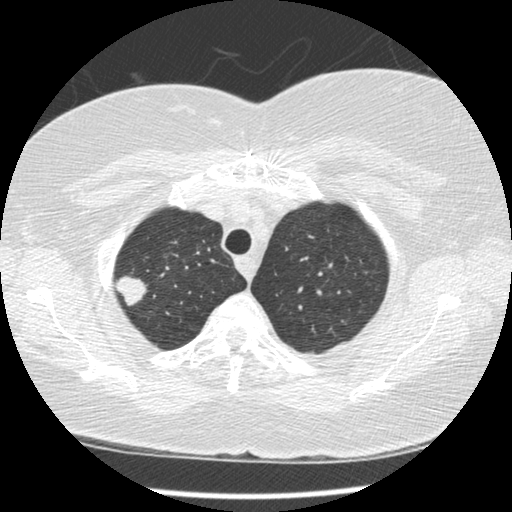
Axial chest CT slice 307 of 375 (counted from the lowest slice); tube voltage 120 kVp, convolution kernel STANDARD; slices 1.25 mm thick, image width 320 mm.
Pulmonary nodule at left=113, top=275, right=148, bottom=308 (box = the union of the readers' outlines on this slice), outlined by all four readers; longest diameter on this slice 21.4 mm on average over the four outlines (20.5–22.4 mm). The readers' prevailing ratings and who disagreed, for the whole nodule: texture 5/5 (solid) by three of four readers; the rest gave 4/5 (one); margin 4/5 by two of four readers; the rest gave 3/5 (one), 5/5 (circumscribed) (one); sphericity split among the readers: 2/5 (one), 3/5 (ovoid) (one), 4/5 (one), 5/5 (round) (one); calcification absent from all four readers; internal structure soft tissue from all four readers; subtlety 5/5, all four readers agreeing; most readers (three of four) put malignancy likelihood at 5/5, others 3/5 (one). Scale key (1–5): texture non-solid→solid, margin indistinct→circumscribed, sphericity linear→round, subtlety extremely subtle→obvious, malignancy likelihood highly unlikely→highly suspicious of cancer. Box edges are in pixels from the top-left corner of the image.